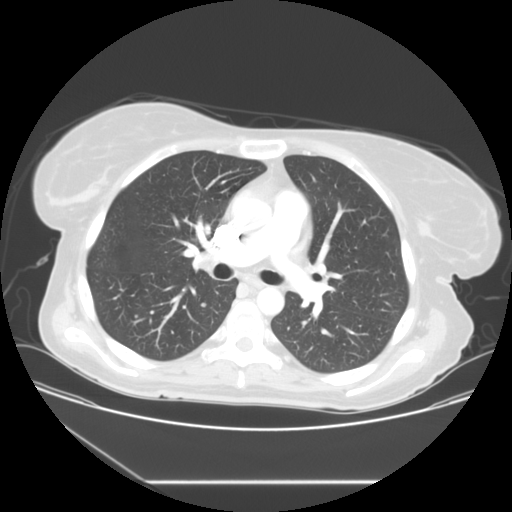
One axial slice (76 of 117, counting up from the lowest) of a chest CT acquired at 120 kVp with the STANDARD kernel; the image is 400 mm wide and the slice is 2.50 mm thick.
Pulmonary nodule at left=201, top=303, right=207, bottom=307 (box = that reader's outline on this slice), outlined by one of the four readers; longest diameter on this slice 4.9 mm. Ratings by that reader, for the whole nodule: texture 5/5 (solid); margin 5/5 (circumscribed); sphericity 5/5 (round); calcification absent; internal structure soft tissue; subtlety 3/5; malignancy likelihood 2/5. Scale key (1–5): texture non-solid→solid, margin indistinct→circumscribed, sphericity linear→round, subtlety extremely subtle→obvious, malignancy likelihood highly unlikely→highly suspicious of cancer. Box edges are in pixels from the top-left corner of the image.